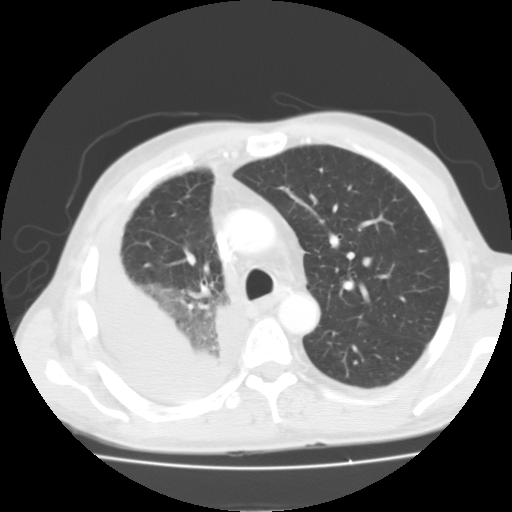
One axial slice (82 of 118, counting up from the lowest) of a chest CT acquired at 135 kVp with the FC01 kernel; the image is 361 mm wide and the slice is 3.00 mm thick.
None of the four readers outlined a nodule of 3 mm or more on this slice.